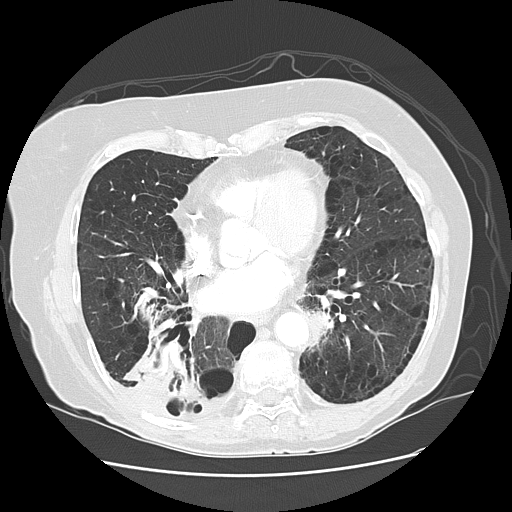
Chest CT, axial plane, 120 kVp, kernel LUNG. Slice 55/125 from the bottom of the scan; thickness 2.50 mm; image width 360 mm.
Pulmonary nodule at left=299, top=312, right=327, bottom=339 (box = that reader's outline on this slice), outlined by one of the four readers; longest diameter on this slice 22.4 mm. Ratings by that reader, for the whole nodule: texture 5/5 (solid); margin 5/5 (circumscribed); sphericity 5/5 (round); calcification absent; internal structure soft tissue; subtlety 3/5; malignancy likelihood 2/5. Scale key (1–5): texture non-solid→solid, margin indistinct→circumscribed, sphericity linear→round, subtlety extremely subtle→obvious, malignancy likelihood highly unlikely→highly suspicious of cancer. Box edges are in pixels from the top-left corner of the image.